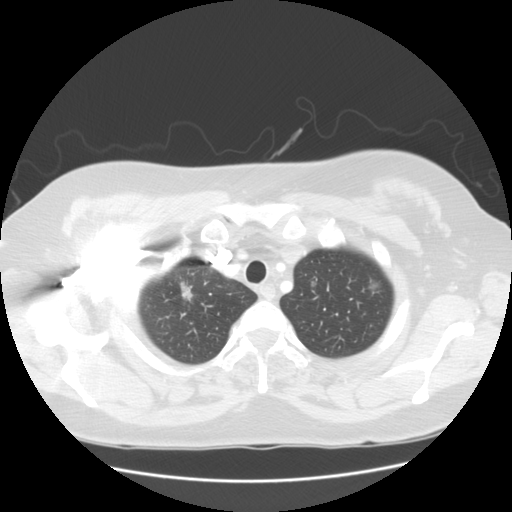
Axial slice 123 of 139 of a chest CT (slice 1 is the lowest), reconstructed with the STANDARD kernel at 120 kVp; 2.50 mm slice thickness and 360 mm image width.
Three pulmonary nodules on this slice, listed from the image's left to its right. (1) Pulmonary nodule at left=179, top=280, right=193, bottom=301 (box = the union of the readers' outlines on this slice), outlined by all four readers; median longest diameter on this slice 14.2 mm (readers' outlines 11.1–16.0 mm). Median ratings and the readers' spread, for the whole nodule: texture 4.5/5 at the median of four readers, spread 3/5 (part-solid) to 5/5 (solid); median margin 4/5 (readers ranged 3/5 to 5/5 (circumscribed)); median sphericity 3.5/5 (readers ranged 3/5 (ovoid) to 5/5 (round)); calcification absent from all four readers; internal structure soft tissue from all four readers; median subtlety 5/5 (readers ranged 4–5); malignancy likelihood 4.5/5 at the median of four readers, spread 3–5. (2) Pulmonary nodule at left=312, top=282, right=316, bottom=286 (box = that reader's outline on this slice), outlined by one of the four readers; longest diameter on this slice 3.5 mm. Ratings by that reader, for the whole nodule: texture 1/5 (non-solid); margin 1/5 (indistinct); sphericity 5/5 (round); calcification absent; internal structure soft tissue; subtlety 1/5; malignancy likelihood 3/5. (3) Pulmonary nodule, outlined by two of the four readers. Box on this slice left=368, top=280, right=382, bottom=295, the union of the readers' outlines on this slice; longest diameter on this slice 10.8 mm on average over the two outlines (8.9–12.7 mm). The readers' prevailing ratings and who disagreed, for the whole nodule: texture split among the readers: 1/5 (non-solid) (one), 4/5 (one); margin split among the readers: 1/5 (indistinct) (one), 4/5 (one); sphericity split among the readers: 4/5 (one), 5/5 (round) (one); calcification absent from both readers; internal structure soft tissue from both readers; subtlety split among the readers: 2/5 (one), 5/5 (one); malignancy likelihood 3/5 from both readers. Scale key (1–5): texture non-solid→solid, margin indistinct→circumscribed, sphericity linear→round, subtlety extremely subtle→obvious, malignancy likelihood highly unlikely→highly suspicious of cancer. Box edges are in pixels from the top-left corner of the image.